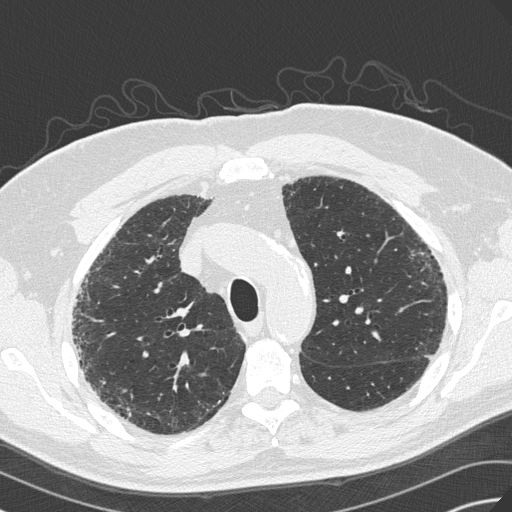
Axial chest CT slice 237 of 330 (counted from the lowest slice); tube voltage 120 kVp, convolution kernel B45f; slices 1.00 mm thick, image width 350 mm.
Pulmonary nodule at left=128, top=413, right=132, bottom=417 (box = the one reader's outline on this slice), outlined by two of the four readers, one of them on this slice; longest diameter on this slice 3.9 mm. Ratings, by the readers' most common answer with dissent counted, for the whole nodule: texture 5/5 (solid), both readers agreeing; margin 5/5 (circumscribed) from both readers; sphericity 5/5 (round), both readers agreeing; calcification solid calcification, both readers agreeing; internal structure soft tissue, both readers agreeing; subtlety split among the readers: 4/5 (one), 5/5 (one); malignancy likelihood 1/5, both readers agreeing. Scale key (1–5): texture non-solid→solid, margin indistinct→circumscribed, sphericity linear→round, subtlety extremely subtle→obvious, malignancy likelihood highly unlikely→highly suspicious of cancer. Box edges are in pixels from the top-left corner of the image.